Axial chest CT slice 87 of 103 (counted from the lowest slice); tube voltage 120 kVp, convolution kernel B45f; slices 3.00 mm thick, image width 290 mm.
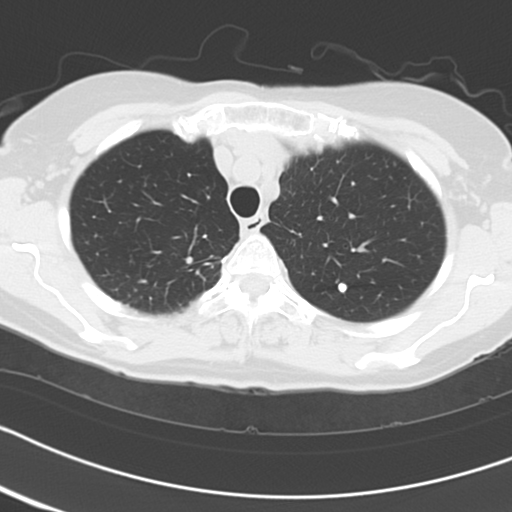
Pulmonary nodule, outlined by three of the four readers. Box on this slice left=337, top=283, right=347, bottom=292, the union of the readers' outlines on this slice; longest diameter on this slice 6.7 mm on average over the three outlines (6.3–6.8 mm). Ratings, by the readers' most common answer with dissent counted, for the whole nodule: texture 5/5 (solid), all three readers agreeing; margin 5/5 (circumscribed), all three readers agreeing; sphericity 5/5 (round), all three readers agreeing; calcification solid calcification from all three readers; internal structure soft tissue from all three readers; most readers (two of three) put subtlety at 5/5, others 4/5 (one); malignancy likelihood 1/5, all three readers agreeing. Scale key (1–5): texture non-solid→solid, margin indistinct→circumscribed, sphericity linear→round, subtlety extremely subtle→obvious, malignancy likelihood highly unlikely→highly suspicious of cancer. Box edges are in pixels from the top-left corner of the image.